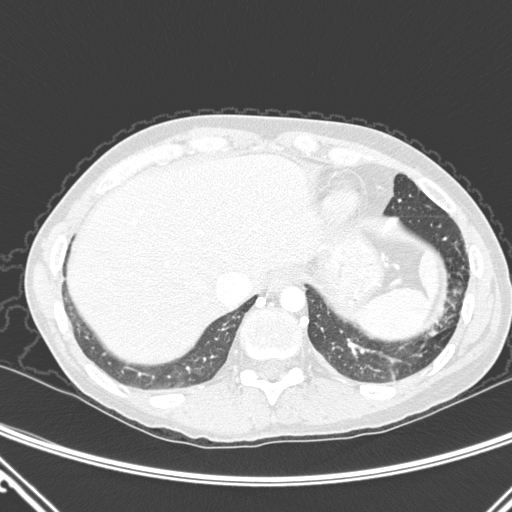
Axial chest CT slice 60 of 290 (counted from the lowest slice); tube voltage 120 kVp, convolution kernel D; slices 1.00 mm thick, image width 339 mm.
Pulmonary nodule outlined by two of the four readers; box left=428, top=329, right=438, bottom=336 (the union of the readers' outlines on this slice); longest diameter on this slice 6.2 mm on average over the two outlines (5.7–6.8 mm). The readers' prevailing ratings and who disagreed, for the whole nodule: texture 5/5 (solid), both readers agreeing; margin split among the readers: 1/5 (indistinct) (one), 2/5 (one); sphericity split among the readers: 3/5 (ovoid) (one), 4/5 (one); calcification absent from both readers; internal structure soft tissue, both readers agreeing; subtlety 4/5 from both readers; malignancy likelihood split among the readers: 3/5 (one), 4/5 (one). Scale key (1–5): texture non-solid→solid, margin indistinct→circumscribed, sphericity linear→round, subtlety extremely subtle→obvious, malignancy likelihood highly unlikely→highly suspicious of cancer. Box edges are in pixels from the top-left corner of the image.